One axial slice (264 of 481, counting up from the lowest) of a chest CT acquired at 120 kVp with the STANDARD kernel; the image is 340 mm wide and the slice is 1.25 mm thick.
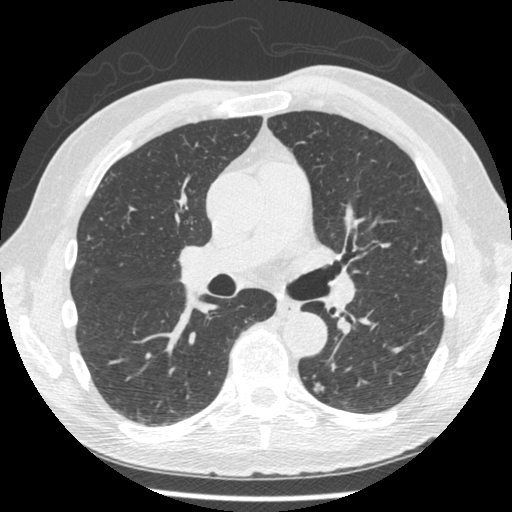
Pulmonary nodule, outlined by three of the four readers. Box on this slice left=313, top=381, right=325, bottom=394, the union of the readers' outlines on this slice; longest diameter on this slice 8.2–9.2 mm across the three outlines. Ratings across the readers, for the whole nodule: texture from 2/5 to 4/5 across the three readers; margin from 2/5 to 4/5 across the three readers; sphericity from 2/5 to 4/5 across the three readers; calcification absent from all three readers; internal structure soft tissue, all three readers agreeing; subtlety from 3/5 to 4/5 across the three readers; malignancy likelihood 1–3/5 (the readers disagree). Scale key (1–5): texture non-solid→solid, margin indistinct→circumscribed, sphericity linear→round, subtlety extremely subtle→obvious, malignancy likelihood highly unlikely→highly suspicious of cancer. Box edges are in pixels from the top-left corner of the image.